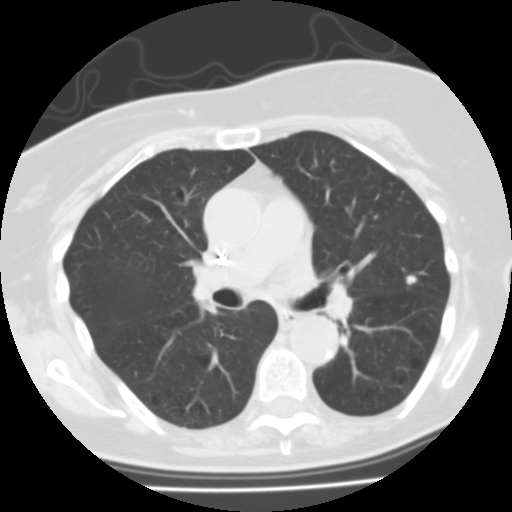
This is axial slice 77 of 122 (slice 1 is the lowest) of a chest CT; the image is 300 mm wide and the slice is 3.00 mm thick. Pulmonary nodule, outlined by all four readers. Box on this slice left=405, top=274, right=418, bottom=286, the union of the readers' outlines on this slice; longest diameter on this slice 7.5 mm on average over the four outlines (6.9–8.0 mm). Ratings, by the readers' most common answer with dissent counted, for the whole nodule: most readers (three of four) put texture at 5/5 (solid), others 4/5 (one); margin 3/5 by two of four readers; the rest gave 4/5 (one), 5/5 (circumscribed) (one); sphericity 3/5 (ovoid) by three of four readers; the rest gave 4/5 (one); calcification absent by three of four readers, solid calcification (one); internal structure soft tissue, all four readers agreeing; subtlety 4/5 by two of four readers; the rest gave 2/5 (one), 3/5 (one); malignancy likelihood 3/5 by two of four readers; the rest gave 1/5 (one), 2/5 (one). Scale key (1–5): texture non-solid→solid, margin indistinct→circumscribed, sphericity linear→round, subtlety extremely subtle→obvious, malignancy likelihood highly unlikely→highly suspicious of cancer. Box edges are in pixels from the top-left corner of the image.
Scan settings: 135 kVp, FC01 reconstruction kernel.